Axial slice 51 of 154 of a chest CT (slice 1 is the lowest), reconstructed with the STANDARD kernel at 120 kVp; 2.50 mm slice thickness and 350 mm image width.
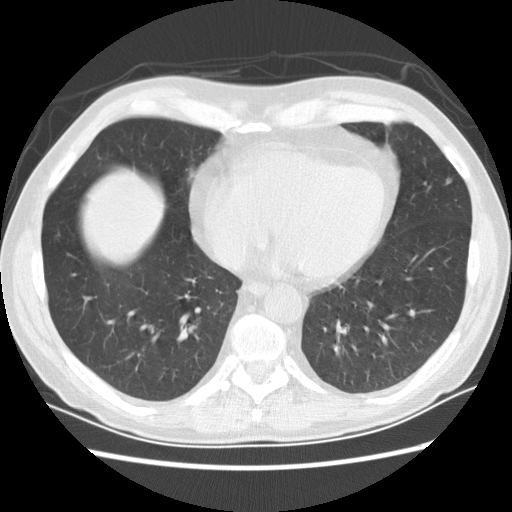
Pulmonary nodule, outlined by three of the four readers. Box on this slice left=445, top=177, right=452, bottom=185, the union of the readers' outlines on this slice; longest diameter on this slice 6.5 mm on average over the three outlines (6.3–6.8 mm). The readers' prevailing ratings and who disagreed, for the whole nodule: most readers (two of three) put texture at 5/5 (solid), others 2/5 (one); most readers (two of three) put margin at 5/5 (circumscribed), others 3/5 (one); most readers (two of three) put sphericity at 4/5, others 5/5 (round) (one); calcification absent, all three readers agreeing; internal structure soft tissue, all three readers agreeing; subtlety split among the readers: 2/5 (one), 3/5 (one), 4/5 (one); most readers (two of three) put malignancy likelihood at 2/5, others 1/5 (one). Scale key (1–5): texture non-solid→solid, margin indistinct→circumscribed, sphericity linear→round, subtlety extremely subtle→obvious, malignancy likelihood highly unlikely→highly suspicious of cancer. Box edges are in pixels from the top-left corner of the image.